One axial slice (206 of 315, counting up from the lowest) of a chest CT acquired at 120 kVp with the B kernel; the image is 425 mm wide and the slice is 2.00 mm thick.
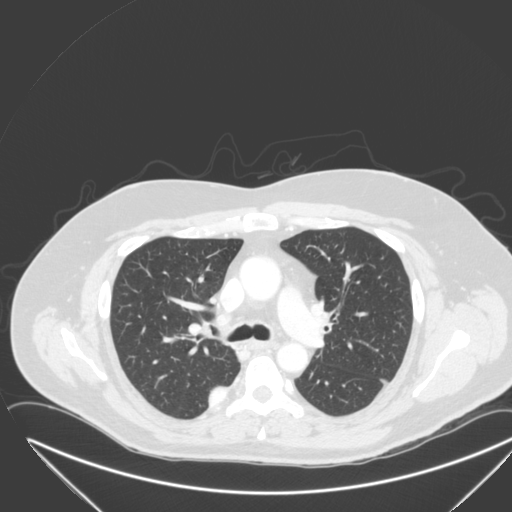
Pulmonary nodule, outlined by one of the four readers. Box on this slice left=209, top=387, right=227, bottom=406, that reader's outline on this slice; longest diameter on this slice 21.2 mm. Ratings by that reader, for the whole nodule: texture 5/5 (solid); margin 4/5; sphericity 2/5; calcification absent; internal structure soft tissue; subtlety 5/5; malignancy likelihood 4/5. Scale key (1–5): texture non-solid→solid, margin indistinct→circumscribed, sphericity linear→round, subtlety extremely subtle→obvious, malignancy likelihood highly unlikely→highly suspicious of cancer. Box edges are in pixels from the top-left corner of the image.